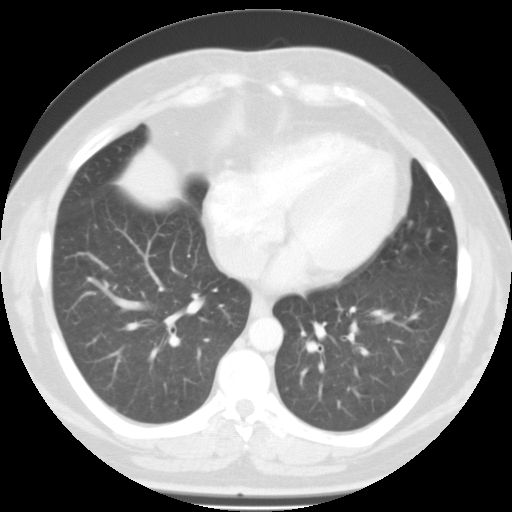
One axial slice (43 of 99, counting up from the lowest) of a chest CT acquired at 135 kVp with the FC01 kernel; the image is 357 mm wide and the slice is 3.00 mm thick.
This slice carries no reader outline of a nodule 3 mm or larger.